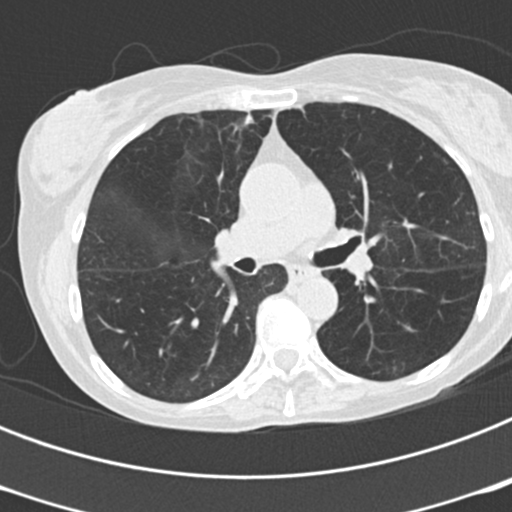
One axial slice (122 of 199, counting up from the lowest) of a chest CT acquired at 120 kVp with the B30f kernel; the image is 290 mm wide and the slice is 2.00 mm thick.
The readers outlined no nodule of 3 mm or more on this slice.